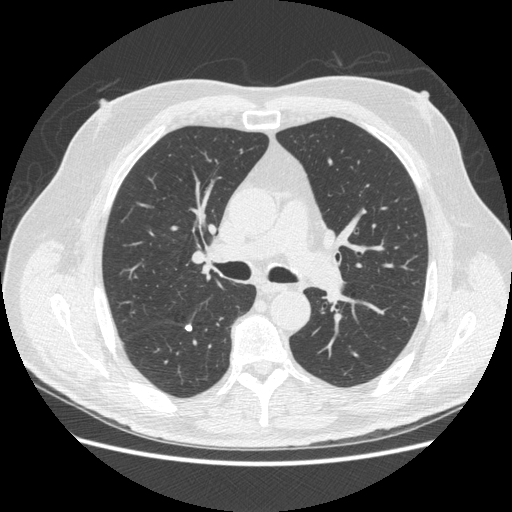
Axial chest CT slice 308 of 503 (counted from the lowest slice); tube voltage 120 kVp, convolution kernel STANDARD; slices 1.25 mm thick, image width 380 mm.
Pulmonary nodule, outlined by all four readers. Box on this slice left=184, top=324, right=193, bottom=332, the union of the readers' outlines on this slice; median longest diameter on this slice 6.1 mm (readers' outlines 5.7–6.8 mm). Ratings, median across the readers with their spread, for the whole nodule: texture 5/5 (solid) from all four readers; margin 5/5 (circumscribed), all four readers agreeing; median sphericity 3.5/5 (readers ranged 3/5 (ovoid) to 5/5 (round)); calcification solid calcification from all four readers; internal structure soft tissue, all four readers agreeing; subtlety 4.5/5 at the median of four readers, spread 4–5; malignancy likelihood 1/5, all four readers agreeing. Scale key (1–5): texture non-solid→solid, margin indistinct→circumscribed, sphericity linear→round, subtlety extremely subtle→obvious, malignancy likelihood highly unlikely→highly suspicious of cancer. Box edges are in pixels from the top-left corner of the image.